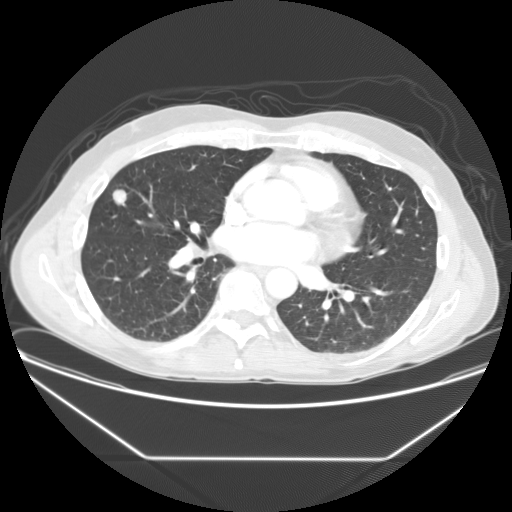
Chest CT, axial plane, 120 kVp, kernel STANDARD. Slice 75/137 from the bottom of the scan; thickness 2.50 mm; image width 400 mm.
Pulmonary nodule at left=112, top=189, right=127, bottom=206 (box = the union of the readers' outlines on this slice), outlined by all four readers; longest diameter on this slice 12.9–14.1 mm across the four outlines. Ratings across the readers, for the whole nodule: texture 5/5 (solid), all four readers agreeing; margin from 4/5 to 5/5 (circumscribed) across the four readers; sphericity from 4/5 to 5/5 (round) across the four readers; calcification absent, all four readers agreeing; internal structure soft tissue from all four readers; subtlety from 3/5 to 5/5 across the four readers; malignancy likelihood 2–4/5 (the readers disagree). Scale key (1–5): texture non-solid→solid, margin indistinct→circumscribed, sphericity linear→round, subtlety extremely subtle→obvious, malignancy likelihood highly unlikely→highly suspicious of cancer. Box edges are in pixels from the top-left corner of the image.